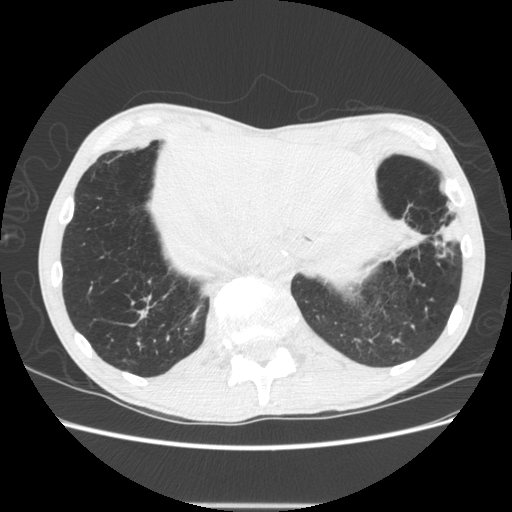
Slice 123/605 of a chest CT, counting up from the lowest; image width 360 mm, slice thickness 1.25 mm. Pulmonary nodule, outlined by one of the four readers. Box on this slice left=438, top=216, right=460, bottom=241, that reader's outline on this slice; longest diameter on this slice 19.8 mm. That reader's ratings, for the whole nodule: texture 4/5; margin 4/5; sphericity 2/5; calcification absent; internal structure soft tissue; subtlety 5/5; malignancy likelihood 4/5. Scale key (1–5): texture non-solid→solid, margin indistinct→circumscribed, sphericity linear→round, subtlety extremely subtle→obvious, malignancy likelihood highly unlikely→highly suspicious of cancer. Box edges are in pixels from the top-left corner of the image.
Scan settings: 120 kVp, STANDARD reconstruction kernel.